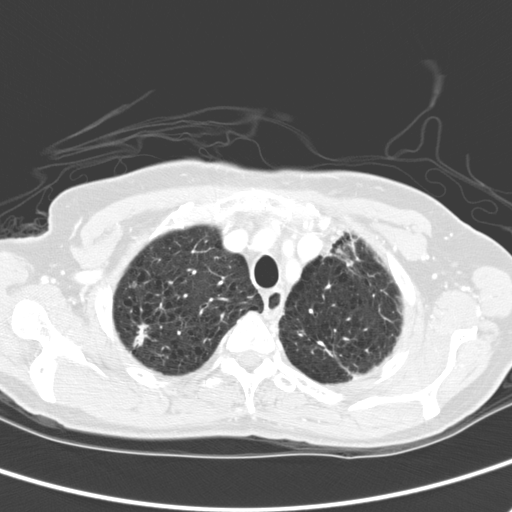
Chest CT, axial plane, 120 kVp, kernel D. Slice 216/280 from the bottom of the scan; thickness 2.00 mm; image width 314 mm.
Pulmonary nodule outlined by all four readers; box left=133, top=320, right=149, bottom=348 (the union of the readers' outlines on this slice); median longest diameter on this slice 16.7 mm (readers' outlines 15.7–17.0 mm). Median ratings and the readers' spread, for the whole nodule: median texture 4.5/5 (readers ranged 3/5 (part-solid) to 5/5 (solid)); margin 2.5/5 at the median of four readers, spread 1/5 (indistinct) to 5/5 (circumscribed); sphericity 2.5/5 at the median of four readers, spread 2/5 to 4/5; calcification absent, all four readers agreeing; internal structure soft tissue from all four readers; median subtlety 4.5/5 (readers ranged 2–5); malignancy likelihood 4/5 at the median of four readers, spread 3–5. Scale key (1–5): texture non-solid→solid, margin indistinct→circumscribed, sphericity linear→round, subtlety extremely subtle→obvious, malignancy likelihood highly unlikely→highly suspicious of cancer. Box edges are in pixels from the top-left corner of the image.